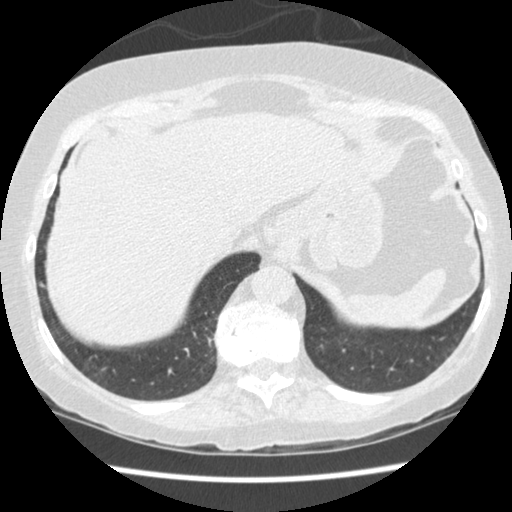
Slice 62/458 of a chest CT, counting up from the lowest; image width 320 mm, slice thickness 1.25 mm. Pulmonary nodule outlined by one of the four readers; box left=40, top=282, right=45, bottom=288 (that reader's outline on this slice); longest diameter on this slice 4.5 mm. Ratings by that reader, for the whole nodule: texture 5/5 (solid); margin 4/5; sphericity 3/5 (ovoid); calcification absent; internal structure soft tissue; subtlety 3/5; malignancy likelihood 1/5. Scale key (1–5): texture non-solid→solid, margin indistinct→circumscribed, sphericity linear→round, subtlety extremely subtle→obvious, malignancy likelihood highly unlikely→highly suspicious of cancer. Box edges are in pixels from the top-left corner of the image.
Tube voltage 120 kVp; convolution kernel STANDARD.